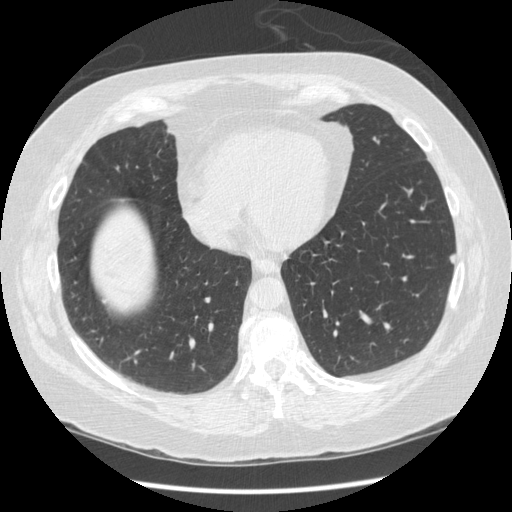
Axial chest CT slice 132 of 436 (counted from the lowest slice); tube voltage 120 kVp, convolution kernel STANDARD; slices 1.25 mm thick, image width 360 mm.
Pulmonary nodule outlined by three of the four readers; box left=449, top=254, right=455, bottom=264 (the union of the readers' outlines on this slice); the three outlines give a longest diameter on this slice between 7.2 and 7.3 mm. The readers' ratings, as ranges where they differ, for the whole nodule: texture 5/5 (solid) from all three readers; margin from 4/5 to 5/5 (circumscribed) across the three readers; sphericity from 2/5 to 4/5 across the three readers; calcification absent, all three readers agreeing; internal structure soft tissue, all three readers agreeing; subtlety rated between 3 and 5 out of 5 by the three readers; malignancy likelihood 2–3/5 (the readers disagree). Scale key (1–5): texture non-solid→solid, margin indistinct→circumscribed, sphericity linear→round, subtlety extremely subtle→obvious, malignancy likelihood highly unlikely→highly suspicious of cancer. Box edges are in pixels from the top-left corner of the image.